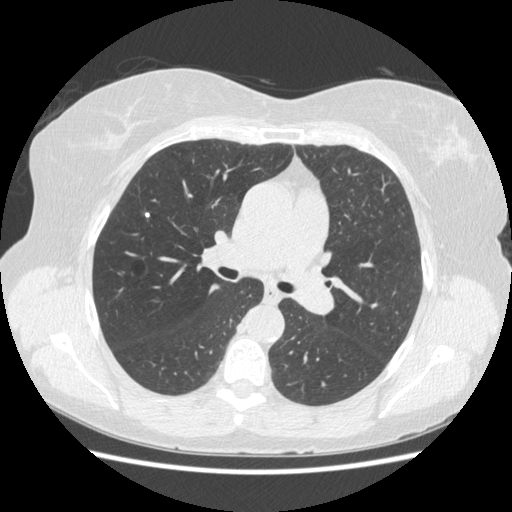
One axial slice (289 of 487, counting up from the lowest) of a chest CT acquired at 120 kVp with the STANDARD kernel; the image is 360 mm wide and the slice is 1.25 mm thick.
Pulmonary nodule outlined by one of the four readers; box left=145, top=213, right=149, bottom=217 (that reader's outline on this slice); longest diameter on this slice 3.5 mm. Ratings by that reader, for the whole nodule: texture 5/5 (solid); margin 5/5 (circumscribed); sphericity 5/5 (round); calcification solid calcification; internal structure soft tissue; subtlety 3/5; malignancy likelihood 1/5. Scale key (1–5): texture non-solid→solid, margin indistinct→circumscribed, sphericity linear→round, subtlety extremely subtle→obvious, malignancy likelihood highly unlikely→highly suspicious of cancer. Box edges are in pixels from the top-left corner of the image.